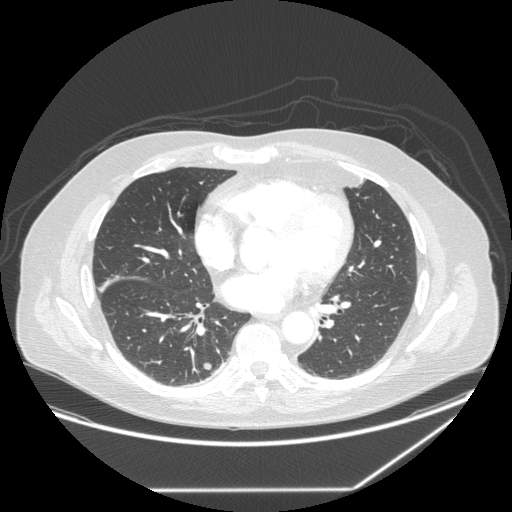
Axial chest CT slice 124 of 258 (counted from the lowest slice); 1.25 mm thick, image width 440 mm. Pulmonary nodule outlined by all four readers; box left=203, top=361, right=212, bottom=370 (the union of the readers' outlines on this slice); median longest diameter on this slice 7.8 mm (readers' outlines 6.2–9.8 mm). Ratings, median across the readers with their spread, for the whole nodule: texture 5/5 (solid) from all four readers; margin 4.5/5 at the median of four readers, spread 4/5 to 5/5 (circumscribed); median sphericity 4.5/5 (readers ranged 4/5 to 5/5 (round)); calcification absent, all four readers agreeing; internal structure soft tissue, all four readers agreeing; median subtlety 4/5 (readers ranged 3–5); median malignancy likelihood 3/5 (readers ranged 2–4). Scale key (1–5): texture non-solid→solid, margin indistinct→circumscribed, sphericity linear→round, subtlety extremely subtle→obvious, malignancy likelihood highly unlikely→highly suspicious of cancer. Box edges are in pixels from the top-left corner of the image.
Scan settings: 120 kVp, STANDARD reconstruction kernel.